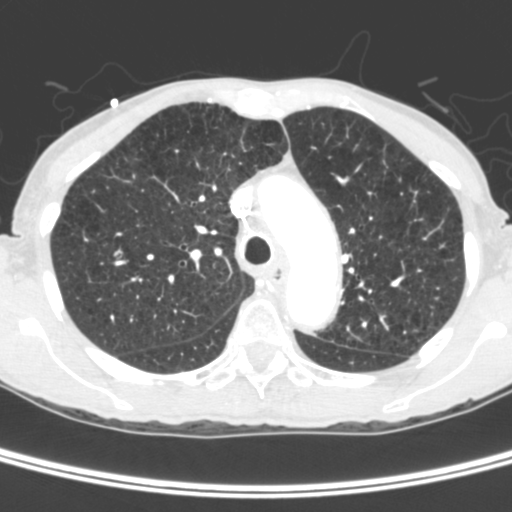
Slice 277/400 of a chest CT, counting up from the lowest; image width 270 mm, slice thickness 1.50 mm. Pulmonary nodule outlined by one of the four readers; box left=114, top=250, right=122, bottom=257 (that reader's outline on this slice); longest diameter on this slice 5.6 mm. Ratings by that reader, for the whole nodule: texture 5/5 (solid); margin 4/5; sphericity 4/5; calcification absent; internal structure soft tissue; subtlety 4/5; malignancy likelihood 3/5. Scale key (1–5): texture non-solid→solid, margin indistinct→circumscribed, sphericity linear→round, subtlety extremely subtle→obvious, malignancy likelihood highly unlikely→highly suspicious of cancer. Box edges are in pixels from the top-left corner of the image.
Tube voltage 120 kVp; convolution kernel C.